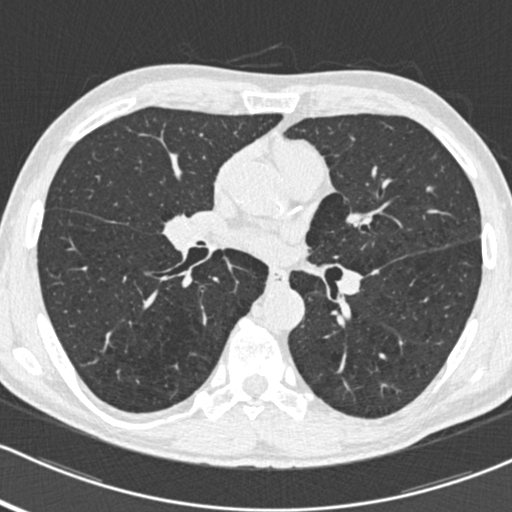
This is axial slice 275 of 483 (slice 1 is the lowest) of a chest CT; the image is 316 mm wide and the slice is 0.75 mm thick. Pulmonary nodule, outlined by one of the four readers. Box on this slice left=406, top=168, right=410, bottom=172, that reader's outline on this slice; longest diameter on this slice 3.5 mm. Ratings by that reader, for the whole nodule: texture 5/5 (solid); margin 5/5 (circumscribed); sphericity 5/5 (round); calcification absent; internal structure soft tissue; subtlety 5/5; malignancy likelihood 2/5. Scale key (1–5): texture non-solid→solid, margin indistinct→circumscribed, sphericity linear→round, subtlety extremely subtle→obvious, malignancy likelihood highly unlikely→highly suspicious of cancer. Box edges are in pixels from the top-left corner of the image.
Tube voltage 120 kVp; convolution kernel B30f.